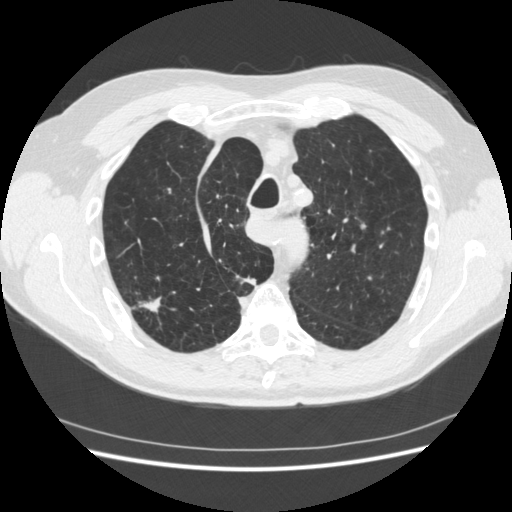
This is axial slice 350 of 481 (slice 1 is the lowest) of a chest CT; the image is 360 mm wide and the slice is 1.25 mm thick. Two pulmonary nodules on this slice, listed from the image's left to its right. (1) Pulmonary nodule at left=132, top=295, right=164, bottom=315 (box = the union of the readers' outlines on this slice), outlined by all four readers; the four outlines give a longest diameter on this slice between 17.0 and 24.9 mm. The readers' ratings, as ranges where they differ, for the whole nodule: texture from 4/5 to 5/5 (solid) across the four readers; margin from 1/5 (indistinct) to 4/5 across the four readers; sphericity from 2/5 to 5/5 (round) across the four readers; calcification absent from all four readers; internal structure soft tissue from all four readers; subtlety 5/5 from all four readers; malignancy likelihood 4–5/5 (the readers disagree). (2) Pulmonary nodule outlined by three of the four readers; box left=240, top=276, right=258, bottom=287 (the union of the readers' outlines on this slice); longest diameter on this slice 9.0–11.6 mm across the three outlines. Ratings across the readers, for the whole nodule: texture 5/5 (solid), all three readers agreeing; margin from 1/5 (indistinct) to 4/5 across the three readers; sphericity from 2/5 to 3/5 (ovoid) across the three readers; calcification absent, all three readers agreeing; internal structure soft tissue, all three readers agreeing; subtlety 4–5/5 (the readers disagree); malignancy likelihood rated between 3 and 5 out of 5 by the three readers. Scale key (1–5): texture non-solid→solid, margin indistinct→circumscribed, sphericity linear→round, subtlety extremely subtle→obvious, malignancy likelihood highly unlikely→highly suspicious of cancer. Box edges are in pixels from the top-left corner of the image.
Tube voltage 120 kVp; convolution kernel STANDARD.